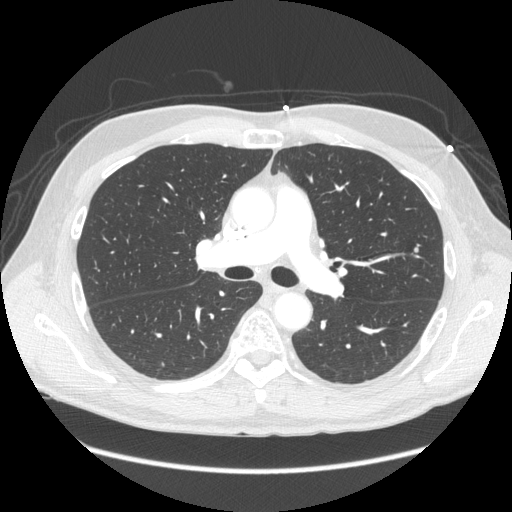
Axial chest CT slice 152 of 261 (counted from the lowest slice); 1.25 mm thick, image width 400 mm. Pulmonary nodule, outlined by two of the four readers. Box on this slice left=414, top=246, right=419, bottom=253, the union of the readers' outlines on this slice; median longest diameter on this slice 5.5 mm (readers' outlines 5.2–5.7 mm). Ratings, median across the readers with their spread, for the whole nodule: texture 5/5 (solid), both readers agreeing; median margin 4.5/5 (readers ranged 4/5 to 5/5 (circumscribed)); sphericity 5/5 (round), both readers agreeing; calcification absent from both readers; internal structure soft tissue, both readers agreeing; median subtlety 1.5/5 (readers ranged 1–2); malignancy likelihood 2.5/5 at the median of two readers, spread 2–3. Scale key (1–5): texture non-solid→solid, margin indistinct→circumscribed, sphericity linear→round, subtlety extremely subtle→obvious, malignancy likelihood highly unlikely→highly suspicious of cancer. Box edges are in pixels from the top-left corner of the image.
Tube voltage 120 kVp; convolution kernel STANDARD.